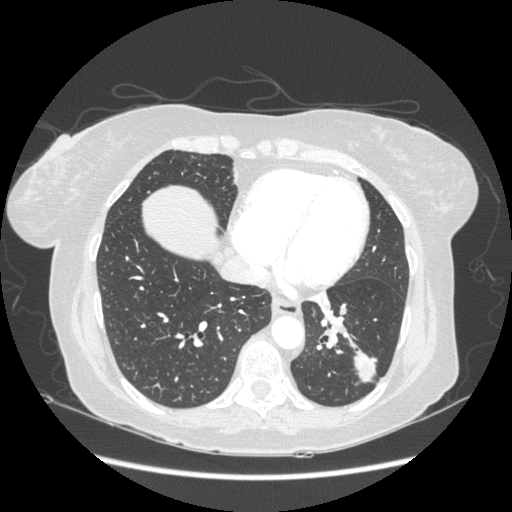
One axial slice (79 of 230, counting up from the lowest) of a chest CT acquired at 120 kVp with the STANDARD kernel; the image is 380 mm wide and the slice is 1.25 mm thick.
Pulmonary nodule outlined by all four readers; box left=353, top=351, right=377, bottom=384 (the union of the readers' outlines on this slice); longest diameter on this slice 23.5 mm on average over the four outlines (21.3–24.6 mm). The readers' prevailing ratings and who disagreed, for the whole nodule: texture 5/5 (solid), all four readers agreeing; margin 4/5 by two of four readers; the rest gave 3/5 (one), 5/5 (circumscribed) (one); most readers (three of four) put sphericity at 3/5 (ovoid), others 5/5 (round) (one); calcification absent from all four readers; internal structure soft tissue, all four readers agreeing; subtlety 5/5 from all four readers; malignancy likelihood 5/5 by three of four readers; the rest gave 3/5 (one). Scale key (1–5): texture non-solid→solid, margin indistinct→circumscribed, sphericity linear→round, subtlety extremely subtle→obvious, malignancy likelihood highly unlikely→highly suspicious of cancer. Box edges are in pixels from the top-left corner of the image.